Axial slice 86 of 252 of a chest CT (slice 1 is the lowest), reconstructed with the BONE kernel at 120 kVp; 1.25 mm slice thickness and 360 mm image width.
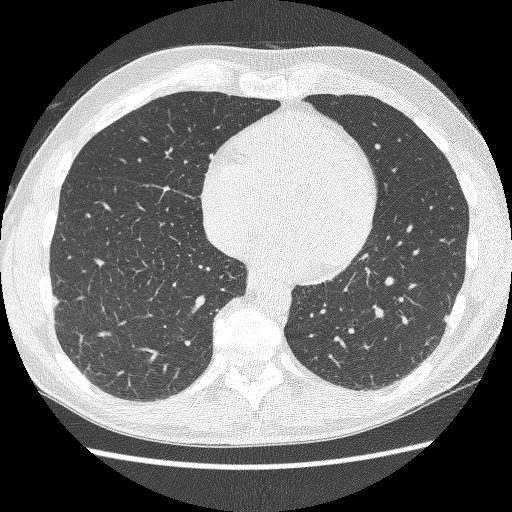
Pulmonary nodule, outlined by two of the four readers. Box on this slice left=53, top=295, right=59, bottom=307, the union of the readers' outlines on this slice; longest diameter on this slice 8.3 mm on average over the two outlines (8.0–8.6 mm). Ratings, by the readers' most common answer with dissent counted, for the whole nodule: texture split among the readers: 4/5 (one), 5/5 (solid) (one); margin split among the readers: 3/5 (one), 5/5 (circumscribed) (one); sphericity split among the readers: 2/5 (one), 3/5 (ovoid) (one); calcification absent from both readers; internal structure soft tissue, both readers agreeing; subtlety split among the readers: 2/5 (one), 5/5 (one); malignancy likelihood split among the readers: 2/5 (one), 3/5 (one). Scale key (1–5): texture non-solid→solid, margin indistinct→circumscribed, sphericity linear→round, subtlety extremely subtle→obvious, malignancy likelihood highly unlikely→highly suspicious of cancer. Box edges are in pixels from the top-left corner of the image.